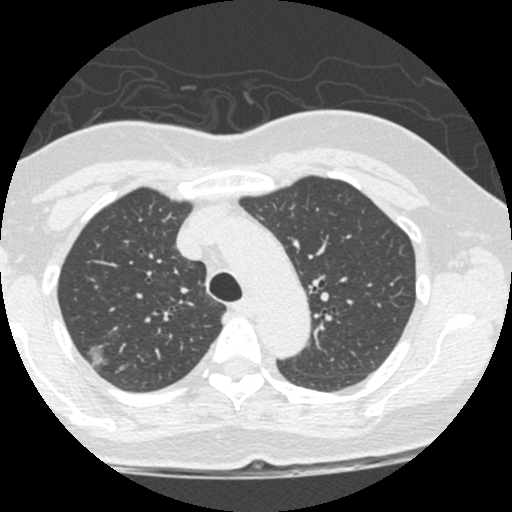
Slice 385/490 of a chest CT, counting up from the lowest; image width 280 mm, slice thickness 1.25 mm. Pulmonary nodule at left=85, top=344, right=110, bottom=371 (box = the union of the readers' outlines on this slice), outlined by three of the four readers; median longest diameter on this slice 14.2 mm (readers' outlines 11.4–15.7 mm). Ratings, median across the readers with their spread, for the whole nodule: median texture 1/5 (non-solid) (readers ranged 1/5 (non-solid) to 5/5 (solid)); median margin 2/5 (readers ranged 2/5 to 4/5); sphericity 4/5 at the median of three readers, spread 3/5 (ovoid) to 5/5 (round); calcification absent from all three readers; internal structure soft tissue from all three readers; median subtlety 5/5 (readers ranged 1–5); median malignancy likelihood 3/5 (readers ranged 2–5). Scale key (1–5): texture non-solid→solid, margin indistinct→circumscribed, sphericity linear→round, subtlety extremely subtle→obvious, malignancy likelihood highly unlikely→highly suspicious of cancer. Box edges are in pixels from the top-left corner of the image.
Acquired at 120 kVp and reconstructed with the STANDARD kernel.